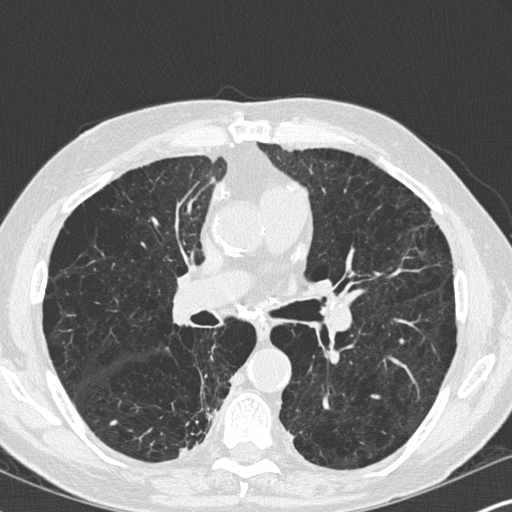
One axial slice (183 of 347, counting up from the lowest) of a chest CT acquired at 120 kVp with the B45f kernel; the image is 320 mm wide and the slice is 1.00 mm thick.
Pulmonary nodule outlined by all four readers; box left=108, top=419, right=118, bottom=426 (the union of the readers' outlines on this slice); median longest diameter on this slice 5.8 mm (readers' outlines 5.0–6.6 mm). Median ratings and the readers' spread, for the whole nodule: texture 5/5 (solid), all four readers agreeing; margin 5/5 (circumscribed), all four readers agreeing; sphericity 3.5/5 at the median of four readers, spread 3/5 (ovoid) to 4/5; calcification absent from all four readers; internal structure soft tissue, all four readers agreeing; subtlety 4.5/5 at the median of four readers, spread 4–5; malignancy likelihood 3/5 from all four readers. Scale key (1–5): texture non-solid→solid, margin indistinct→circumscribed, sphericity linear→round, subtlety extremely subtle→obvious, malignancy likelihood highly unlikely→highly suspicious of cancer. Box edges are in pixels from the top-left corner of the image.